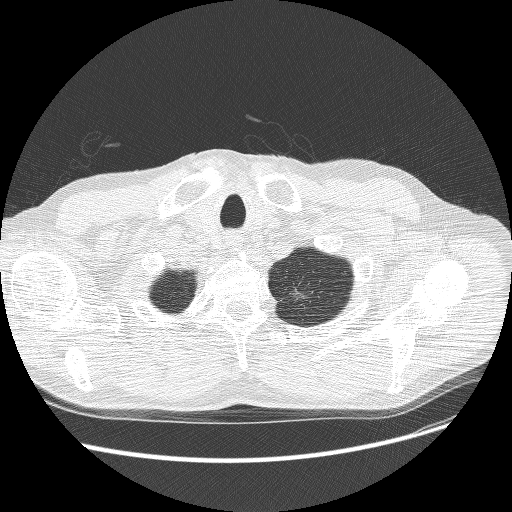
Axial chest CT slice 251 of 268 (counted from the lowest slice); tube voltage 120 kVp, convolution kernel BONE; slices 1.25 mm thick, image width 380 mm.
Pulmonary nodule, outlined by three of the four readers. Box on this slice left=287, top=282, right=311, bottom=302, the union of the readers' outlines on this slice; longest diameter on this slice 15.1 mm on average over the three outlines (13.2–17.1 mm). Ratings, by the readers' most common answer with dissent counted, for the whole nodule: texture 3/5 (part-solid), all three readers agreeing; margin 1/5 (indistinct), all three readers agreeing; sphericity 3/5 (ovoid) by two of three readers; the rest gave 4/5 (one); calcification absent, all three readers agreeing; internal structure soft tissue from all three readers; subtlety 5/5 by two of three readers; the rest gave 4/5 (one); malignancy likelihood 4/5 by two of three readers; the rest gave 5/5 (one). Scale key (1–5): texture non-solid→solid, margin indistinct→circumscribed, sphericity linear→round, subtlety extremely subtle→obvious, malignancy likelihood highly unlikely→highly suspicious of cancer. Box edges are in pixels from the top-left corner of the image.